Axial slice 161 of 278 of a chest CT (slice 1 is the lowest), reconstructed with the B40s kernel at 130 kVp; 3.00 mm slice thickness and 500 mm image width.
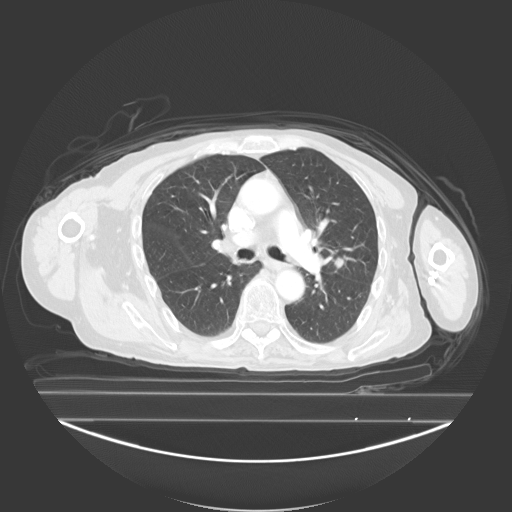
Pulmonary nodule at left=334, top=257, right=344, bottom=269 (box = the union of the readers' outlines on this slice), outlined by three of the four readers; longest diameter on this slice 11.2 mm on average over the three outlines (10.6–11.9 mm). The readers' prevailing ratings and who disagreed, for the whole nodule: texture 5/5 (solid) by two of three readers; the rest gave 4/5 (one); margin 4/5 from all three readers; sphericity 5/5 (round) by two of three readers; the rest gave 4/5 (one); calcification absent from all three readers; internal structure soft tissue from all three readers; subtlety split among the readers: 3/5 (one), 4/5 (one), 5/5 (one); malignancy likelihood split among the readers: 2/5 (one), 3/5 (one), 4/5 (one). Scale key (1–5): texture non-solid→solid, margin indistinct→circumscribed, sphericity linear→round, subtlety extremely subtle→obvious, malignancy likelihood highly unlikely→highly suspicious of cancer. Box edges are in pixels from the top-left corner of the image.